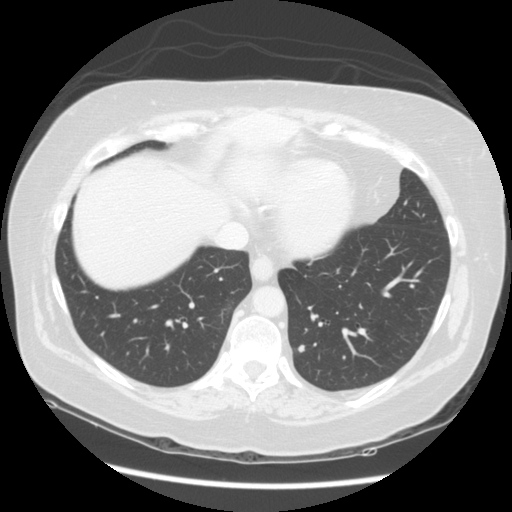
One axial slice (43 of 123, counting up from the lowest) of a chest CT acquired at 140 kVp with the STANDARD kernel; the image is 360 mm wide and the slice is 2.50 mm thick.
Pulmonary nodule at left=297, top=344, right=305, bottom=353 (box = the union of the readers' outlines on this slice), outlined by three of the four readers; median longest diameter on this slice 6.5 mm (readers' outlines 5.5–6.7 mm). Ratings, median across the readers with their spread, for the whole nodule: median texture 5/5 (solid) (readers ranged 4/5 to 5/5 (solid)); median margin 4/5 (readers ranged 2/5 to 5/5 (circumscribed)); sphericity 4/5 at the median of three readers, spread 4/5 to 5/5 (round); calcification absent from all three readers; internal structure soft tissue, all three readers agreeing; median subtlety 3/5 (readers ranged 3–4); median malignancy likelihood 3/5 (readers ranged 2–4). Scale key (1–5): texture non-solid→solid, margin indistinct→circumscribed, sphericity linear→round, subtlety extremely subtle→obvious, malignancy likelihood highly unlikely→highly suspicious of cancer. Box edges are in pixels from the top-left corner of the image.